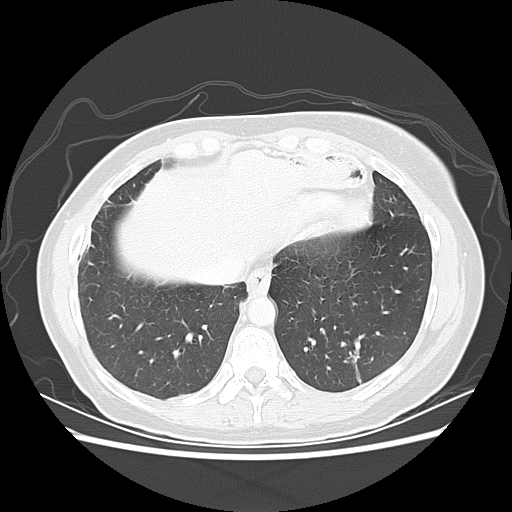
Chest CT, axial plane, 120 kVp, kernel LUNG. Slice 56/133 from the bottom of the scan; thickness 2.50 mm; image width 360 mm.
Pulmonary nodule, outlined by all four readers, one of them on this slice. Box on this slice left=353, top=355, right=359, bottom=360, the one reader's outline on this slice; longest diameter on this slice 4.7 mm. The readers' ratings, as ranges where they differ, for the whole nodule: texture from 4/5 to 5/5 (solid) across the four readers; margin from 3/5 to 4/5 across the four readers; sphericity from 3/5 (ovoid) to 5/5 (round) across the four readers; calcification absent, all four readers agreeing; internal structure soft tissue, all four readers agreeing; subtlety 4–5/5 (the readers disagree); malignancy likelihood 3–4/5 (the readers disagree). Scale key (1–5): texture non-solid→solid, margin indistinct→circumscribed, sphericity linear→round, subtlety extremely subtle→obvious, malignancy likelihood highly unlikely→highly suspicious of cancer. Box edges are in pixels from the top-left corner of the image.